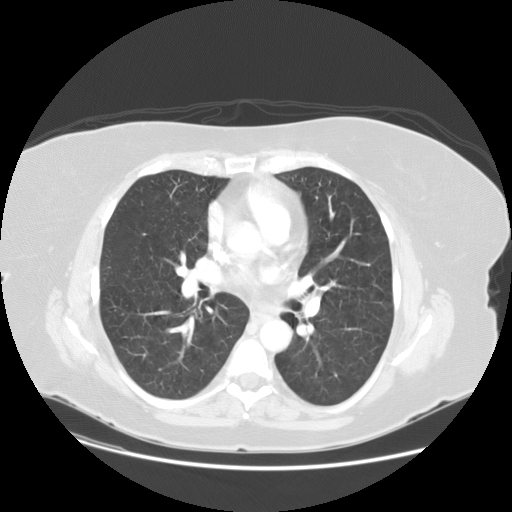
Axial slice 78 of 133 of a chest CT (slice 1 is the lowest), reconstructed with the STANDARD kernel at 120 kVp; 2.50 mm slice thickness and 400 mm image width.
No nodule 3 mm or larger was outlined here by any reader.